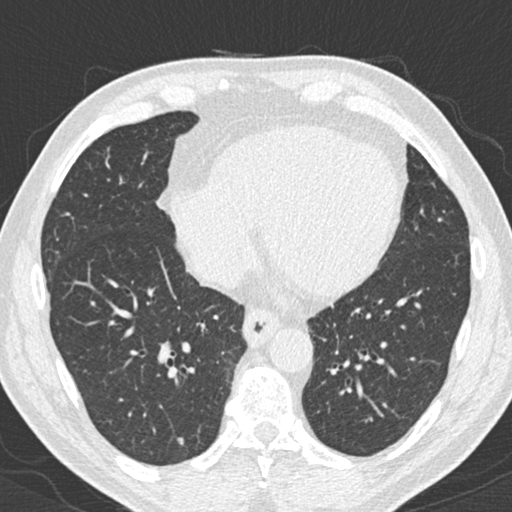
Axial chest CT slice 75 of 197 (counted from the lowest slice); 2.00 mm thick, image width 320 mm. Pulmonary nodule, outlined by two of the four readers. Box on this slice left=177, top=437, right=184, bottom=445, the union of the readers' outlines on this slice; longest diameter on this slice 5.6 mm on average over the two outlines (4.5–6.6 mm). The readers' prevailing ratings and who disagreed, for the whole nodule: texture split among the readers: 3/5 (part-solid) (one), 5/5 (solid) (one); margin split among the readers: 2/5 (one), 5/5 (circumscribed) (one); sphericity 3/5 (ovoid), both readers agreeing; calcification absent from both readers; internal structure soft tissue, both readers agreeing; subtlety split among the readers: 4/5 (one), 5/5 (one); malignancy likelihood split among the readers: 2/5 (one), 3/5 (one). Scale key (1–5): texture non-solid→solid, margin indistinct→circumscribed, sphericity linear→round, subtlety extremely subtle→obvious, malignancy likelihood highly unlikely→highly suspicious of cancer. Box edges are in pixels from the top-left corner of the image.
Tube voltage 120 kVp; convolution kernel B30f.